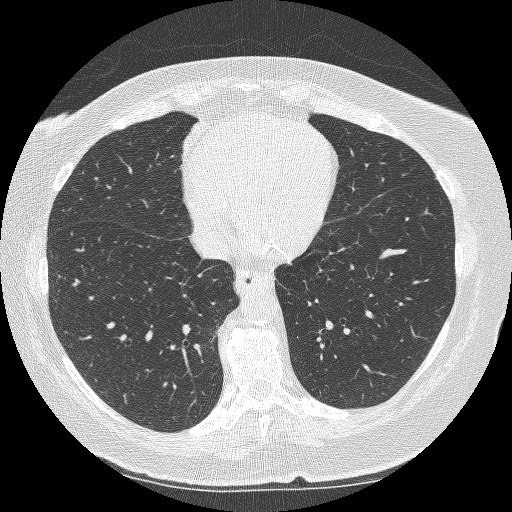
Axial chest CT slice 112 of 253 (counted from the lowest slice); tube voltage 120 kVp, convolution kernel BONE; slices 1.25 mm thick, image width 320 mm.
No nodule of 3 mm or larger was outlined by any of the four readers on this slice.